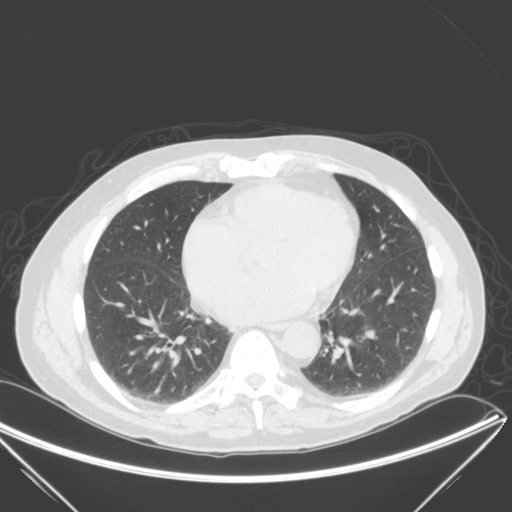
One axial slice (91 of 280, counting up from the lowest) of a chest CT acquired at 120 kVp with the B kernel; the image is 412 mm wide and the slice is 2.00 mm thick.
Pulmonary nodule at left=133, top=387, right=137, bottom=391 (box = the union of the readers' outlines on this slice), outlined by all four readers, two of them on this slice; longest diameter on this slice 3.5 mm on average over the two outlines (2.9–4.0 mm). The readers' prevailing ratings and who disagreed, for the whole nodule: texture 5/5 (solid), all four readers agreeing; most readers (three of four) put margin at 4/5, others 5/5 (circumscribed) (one); most readers (three of four) put sphericity at 5/5 (round), others 4/5 (one); calcification absent from all four readers; internal structure soft tissue from all four readers; subtlety 5/5 by three of four readers; the rest gave 4/5 (one); malignancy likelihood 3/5 by three of four readers; the rest gave 5/5 (one). Scale key (1–5): texture non-solid→solid, margin indistinct→circumscribed, sphericity linear→round, subtlety extremely subtle→obvious, malignancy likelihood highly unlikely→highly suspicious of cancer. Box edges are in pixels from the top-left corner of the image.